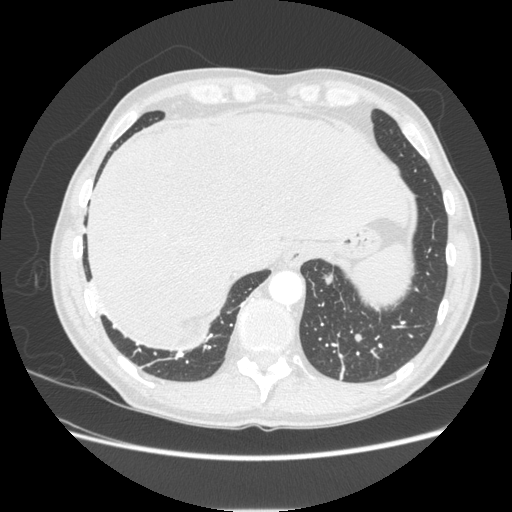
Axial chest CT slice 51 of 253 (counted from the lowest slice); 1.25 mm thick, image width 380 mm. Two pulmonary nodules on this slice, listed from the image's left to its right. (1) Pulmonary nodule at left=321, top=273, right=334, bottom=285 (box = the union of the readers' outlines on this slice), outlined by all four readers; median longest diameter on this slice 10.0 mm (readers' outlines 9.2–10.5 mm). Median ratings and the readers' spread, for the whole nodule: texture 5/5 (solid) from all four readers; margin 5/5 (circumscribed), all four readers agreeing; sphericity 4.5/5 at the median of four readers, spread 3/5 (ovoid) to 5/5 (round); calcification absent from all four readers; internal structure soft tissue from all four readers; subtlety 5/5 from all four readers; malignancy likelihood 3.5/5 at the median of four readers, spread 3–5. (2) Pulmonary nodule outlined by all four readers; box left=354, top=334, right=362, bottom=342 (the union of the readers' outlines on this slice); longest diameter on this slice 5.8–6.8 mm across the four outlines. The readers' ratings, as ranges where they differ, for the whole nodule: texture 5/5 (solid), all four readers agreeing; margin 5/5 (circumscribed), all four readers agreeing; sphericity from 4/5 to 5/5 (round) across the four readers; calcification absent from all four readers; internal structure soft tissue, all four readers agreeing; subtlety from 2/5 to 4/5 across the four readers; malignancy likelihood rated between 2 and 4 out of 5 by the four readers. Scale key (1–5): texture non-solid→solid, margin indistinct→circumscribed, sphericity linear→round, subtlety extremely subtle→obvious, malignancy likelihood highly unlikely→highly suspicious of cancer. Box edges are in pixels from the top-left corner of the image.
Tube voltage 120 kVp; convolution kernel STANDARD.